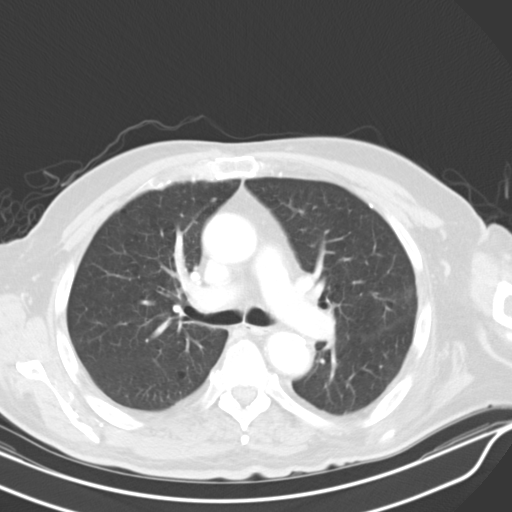
Axial slice 254 of 319 of a chest CT (slice 1 is the lowest), reconstructed with the B30s kernel at 130 kVp; 4.00 mm slice thickness and 373 mm image width.
The readers outlined no nodule of 3 mm or more on this slice.